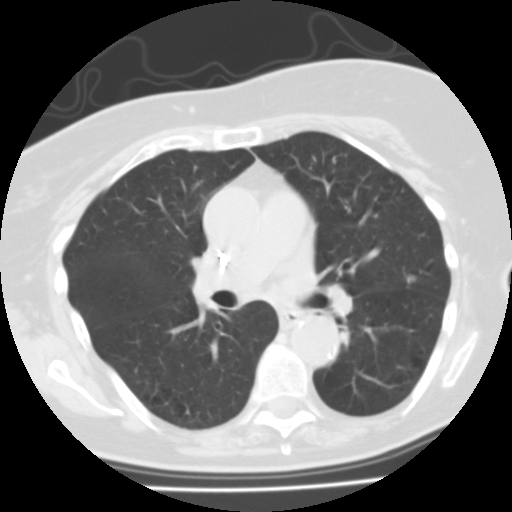
Axial chest CT slice 76 of 122 (counted from the lowest slice); tube voltage 135 kVp, convolution kernel FC01; slices 3.00 mm thick, image width 300 mm.
Pulmonary nodule, outlined by all four readers. Box on this slice left=407, top=275, right=416, bottom=284, the union of the readers' outlines on this slice; longest diameter on this slice 5.4–6.3 mm across the four outlines. Ratings across the readers, for the whole nodule: texture from 4/5 to 5/5 (solid) across the four readers; margin from 3/5 to 5/5 (circumscribed) across the four readers; sphericity from 3/5 (ovoid) to 4/5 across the four readers; calcification: absent (three), solid calcification (one); internal structure soft tissue from all four readers; subtlety 2–4/5 (the readers disagree); malignancy likelihood from 1/5 to 3/5 across the four readers. Scale key (1–5): texture non-solid→solid, margin indistinct→circumscribed, sphericity linear→round, subtlety extremely subtle→obvious, malignancy likelihood highly unlikely→highly suspicious of cancer. Box edges are in pixels from the top-left corner of the image.